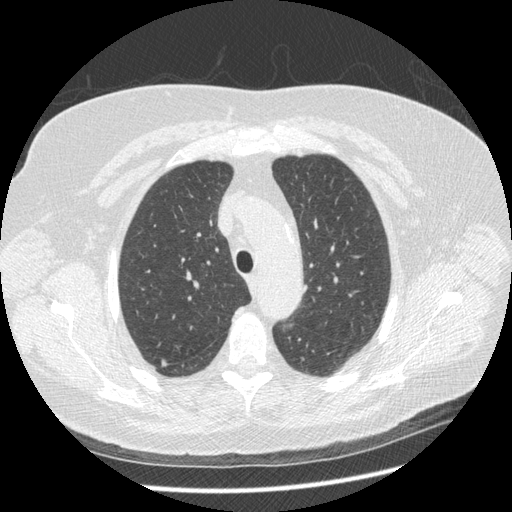
Axial chest CT slice 296 of 413 (counted from the lowest slice); 1.25 mm thick, image width 360 mm. Pulmonary nodule outlined by two of the four readers; box left=161, top=358, right=169, bottom=368 (the union of the readers' outlines on this slice); median longest diameter on this slice 7.0 mm (readers' outlines 6.5–7.6 mm). Median ratings and the readers' spread, for the whole nodule: texture 5/5 (solid), both readers agreeing; margin 3.5/5 at the median of two readers, spread 3/5 to 4/5; median sphericity 2.5/5 (readers ranged 2/5 to 3/5 (ovoid)); calcification absent from both readers; internal structure soft tissue, both readers agreeing; subtlety 3.5/5 at the median of two readers, spread 3–4; median malignancy likelihood 4/5 (readers ranged 3–5). Scale key (1–5): texture non-solid→solid, margin indistinct→circumscribed, sphericity linear→round, subtlety extremely subtle→obvious, malignancy likelihood highly unlikely→highly suspicious of cancer. Box edges are in pixels from the top-left corner of the image.
Tube voltage 120 kVp; convolution kernel STANDARD.